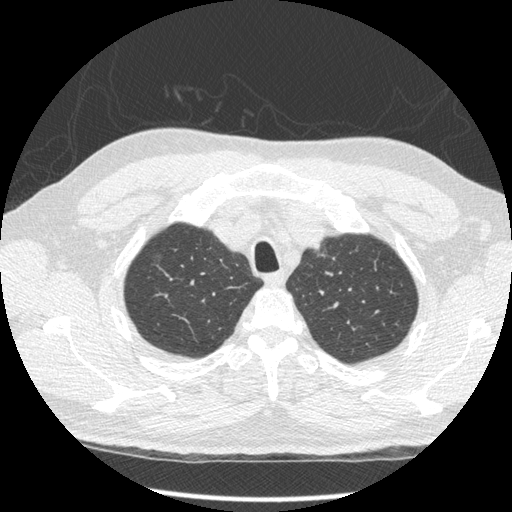
Axial chest CT slice 381 of 452 (counted from the lowest slice); 1.25 mm thick, image width 360 mm. Pulmonary nodule at left=153, top=254, right=162, bottom=262 (box = the one reader's outline on this slice), outlined by three of the four readers, one of them on this slice; longest diameter on this slice 6.7 mm. Ratings, median across the readers with their spread, for the whole nodule: median texture 1/5 (non-solid) (readers ranged 1/5 (non-solid) to 4/5); margin 2/5 at the median of three readers, spread 2/5 to 3/5; median sphericity 4/5 (readers ranged 3/5 (ovoid) to 5/5 (round)); calcification absent from all three readers; internal structure soft tissue, all three readers agreeing; median subtlety 1/5 (readers ranged 1–4); median malignancy likelihood 3/5 (readers ranged 3–5). Scale key (1–5): texture non-solid→solid, margin indistinct→circumscribed, sphericity linear→round, subtlety extremely subtle→obvious, malignancy likelihood highly unlikely→highly suspicious of cancer. Box edges are in pixels from the top-left corner of the image.
Acquired at 120 kVp and reconstructed with the STANDARD kernel.